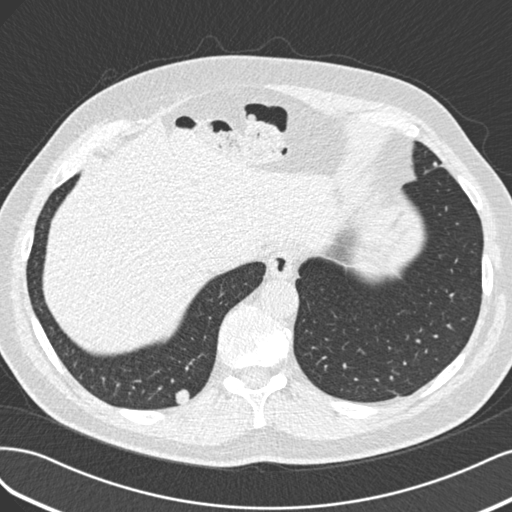
Axial slice 47 of 193 of a chest CT (slice 1 is the lowest), reconstructed with the B30f kernel at 120 kVp; 2.00 mm slice thickness and 360 mm image width.
Pulmonary nodule at left=176, top=389, right=190, bottom=405 (box = the union of the readers' outlines on this slice), outlined by three of the four readers; longest diameter on this slice 12.1 mm on average over the three outlines (12.0–12.3 mm). Ratings, by the readers' most common answer with dissent counted, for the whole nodule: most readers (two of three) put texture at 5/5 (solid), others 4/5 (one); most readers (two of three) put margin at 5/5 (circumscribed), others 3/5 (one); sphericity 4/5 by two of three readers; the rest gave 5/5 (round) (one); calcification absent from all three readers; internal structure soft tissue from all three readers; subtlety 5/5 by two of three readers; the rest gave 4/5 (one); malignancy likelihood 3/5 by two of three readers; the rest gave 5/5 (one). Scale key (1–5): texture non-solid→solid, margin indistinct→circumscribed, sphericity linear→round, subtlety extremely subtle→obvious, malignancy likelihood highly unlikely→highly suspicious of cancer. Box edges are in pixels from the top-left corner of the image.